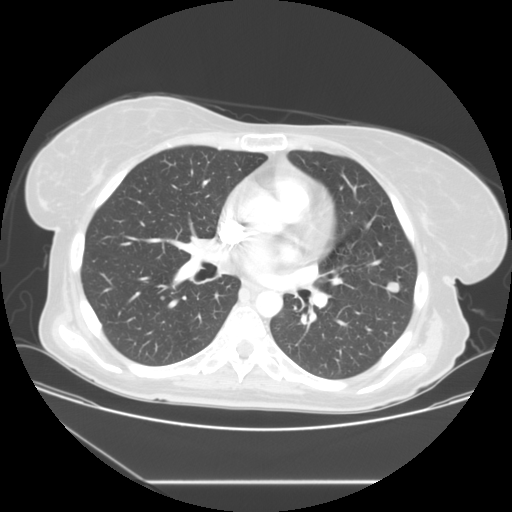
This is axial slice 70 of 117 (slice 1 is the lowest) of a chest CT; the image is 400 mm wide and the slice is 2.50 mm thick. Pulmonary nodule, outlined by all four readers. Box on this slice left=385, top=281, right=400, bottom=293, the union of the readers' outlines on this slice; longest diameter on this slice 11.9 mm on average over the four outlines (11.1–12.7 mm). Ratings, by the readers' most common answer with dissent counted, for the whole nodule: texture 5/5 (solid) from all four readers; margin 5/5 (circumscribed) by three of four readers; the rest gave 4/5 (one); sphericity split among the readers: 4/5 (two), 5/5 (round) (two); calcification absent, all four readers agreeing; internal structure soft tissue from all four readers; subtlety 5/5 by two of four readers; the rest gave 3/5 (one), 4/5 (one); malignancy likelihood 2/5 by two of four readers; the rest gave 3/5 (one), 5/5 (one). Scale key (1–5): texture non-solid→solid, margin indistinct→circumscribed, sphericity linear→round, subtlety extremely subtle→obvious, malignancy likelihood highly unlikely→highly suspicious of cancer. Box edges are in pixels from the top-left corner of the image.
Scan settings: 120 kVp, STANDARD reconstruction kernel.